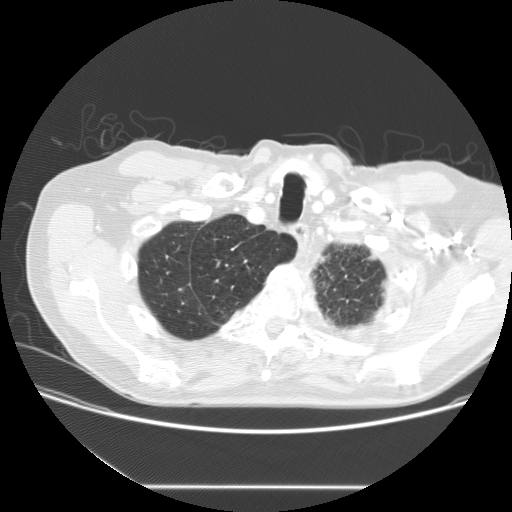
Axial slice 130 of 149 of a chest CT (slice 1 is the lowest), reconstructed with the STANDARD kernel at 120 kVp; 2.50 mm slice thickness and 380 mm image width.
Pulmonary nodule outlined by all four readers, three of them on this slice; box left=177, top=286, right=183, bottom=292 (the union of the readers' outlines on this slice); longest diameter on this slice 1.7–5.4 mm across the three outlines. The readers' ratings, as ranges where they differ, for the whole nodule: texture 5/5 (solid), all four readers agreeing; margin from 4/5 to 5/5 (circumscribed) across the four readers; sphericity from 4/5 to 5/5 (round) across the four readers; calcification: solid calcification (three), absent (one); internal structure soft tissue, all four readers agreeing; subtlety rated between 4 and 5 out of 5 by the four readers; malignancy likelihood rated between 1 and 3 out of 5 by the four readers. Scale key (1–5): texture non-solid→solid, margin indistinct→circumscribed, sphericity linear→round, subtlety extremely subtle→obvious, malignancy likelihood highly unlikely→highly suspicious of cancer. Box edges are in pixels from the top-left corner of the image.